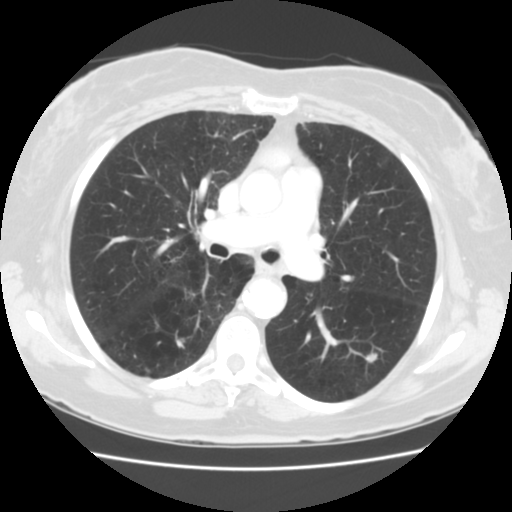
Axial chest CT slice 85 of 133 (counted from the lowest slice); tube voltage 120 kVp, convolution kernel STANDARD; slices 2.50 mm thick, image width 320 mm.
Pulmonary nodule outlined by all four readers; box left=364, top=351, right=379, bottom=364 (the union of the readers' outlines on this slice); longest diameter on this slice 8.4 mm on average over the four outlines (6.5–9.3 mm). The readers' prevailing ratings and who disagreed, for the whole nodule: texture split among the readers: 4/5 (two), 5/5 (solid) (two); margin 4/5 by two of four readers; the rest gave 3/5 (one), 5/5 (circumscribed) (one); most readers (three of four) put sphericity at 3/5 (ovoid), others 5/5 (round) (one); calcification absent from all four readers; internal structure soft tissue, all four readers agreeing; subtlety 3/5 by three of four readers; the rest gave 4/5 (one); malignancy likelihood 3/5 by two of four readers; the rest gave 2/5 (one), 4/5 (one). Scale key (1–5): texture non-solid→solid, margin indistinct→circumscribed, sphericity linear→round, subtlety extremely subtle→obvious, malignancy likelihood highly unlikely→highly suspicious of cancer. Box edges are in pixels from the top-left corner of the image.